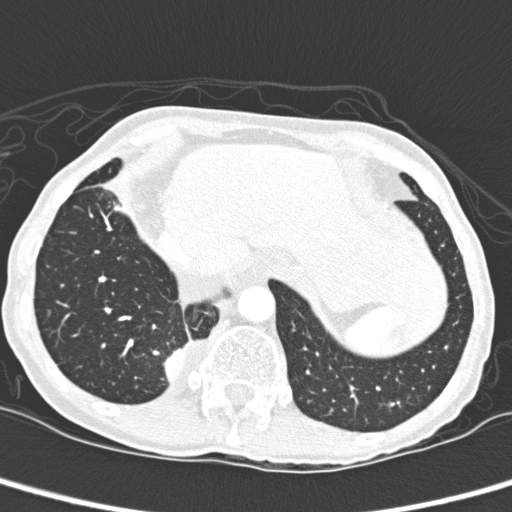
Axial slice 47 of 280 of a chest CT (slice 1 is the lowest), reconstructed with the D kernel at 120 kVp; 1.00 mm slice thickness and 289 mm image width.
Pulmonary nodule at left=162, top=346, right=187, bottom=384 (box = the union of the readers' outlines on this slice), outlined by two of the four readers; median longest diameter on this slice 21.5 mm (readers' outlines 20.5–22.5 mm). Median ratings and the readers' spread, for the whole nodule: texture 5/5 (solid) from both readers; margin 4/5, both readers agreeing; sphericity 3/5 (ovoid) from both readers; calcification absent, both readers agreeing; internal structure soft tissue from both readers; subtlety 5/5 from both readers; median malignancy likelihood 2.5/5 (readers ranged 2–3). Scale key (1–5): texture non-solid→solid, margin indistinct→circumscribed, sphericity linear→round, subtlety extremely subtle→obvious, malignancy likelihood highly unlikely→highly suspicious of cancer. Box edges are in pixels from the top-left corner of the image.